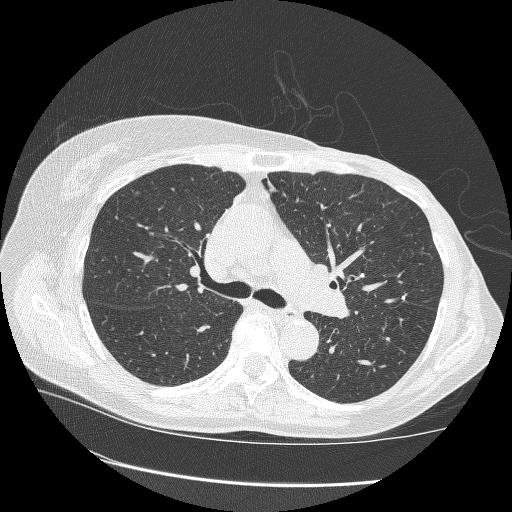
Slice 183/265 of a chest CT, counting up from the lowest; image width 340 mm, slice thickness 1.25 mm. Two pulmonary nodules on this slice, listed from the image's left to its right. (1) Pulmonary nodule outlined by one of the four readers; box left=361, top=273, right=365, bottom=278 (that reader's outline on this slice); longest diameter on this slice 3.6 mm. Ratings by that reader, for the whole nodule: texture 5/5 (solid); margin 5/5 (circumscribed); sphericity 5/5 (round); calcification solid calcification; internal structure soft tissue; subtlety 1/5; malignancy likelihood 1/5. (2) Pulmonary nodule outlined by all four readers, three of them on this slice; box left=400, top=296, right=406, bottom=300 (the union of the readers' outlines on this slice); the three outlines give a longest diameter on this slice between 3.3 and 3.9 mm. Ratings across the readers, for the whole nodule: texture 5/5 (solid) from all four readers; margin from 4/5 to 5/5 (circumscribed) across the four readers; sphericity from 3/5 (ovoid) to 5/5 (round) across the four readers; calcification: solid calcification (three), absent (one); internal structure soft tissue from all four readers; subtlety rated between 4 and 5 out of 5 by the four readers; malignancy likelihood 1–4/5 (the readers disagree). Scale key (1–5): texture non-solid→solid, margin indistinct→circumscribed, sphericity linear→round, subtlety extremely subtle→obvious, malignancy likelihood highly unlikely→highly suspicious of cancer. Box edges are in pixels from the top-left corner of the image.
Tube voltage 120 kVp; convolution kernel BONE.